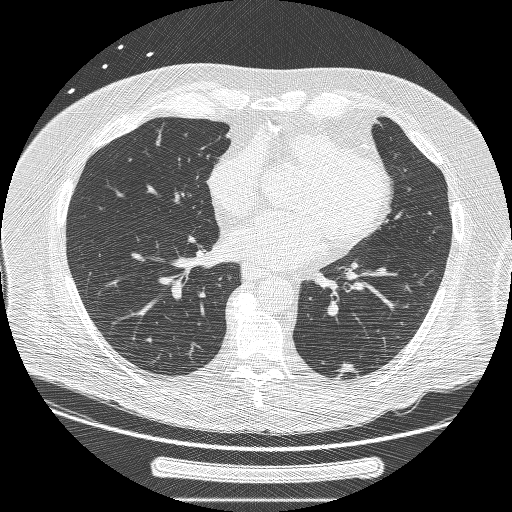
Slice 95/239 of a chest CT, counting up from the lowest; image width 407 mm, slice thickness 1.25 mm. Pulmonary nodule at left=337, top=363, right=359, bottom=378 (box = the union of the readers' outlines on this slice), outlined by two of the four readers; longest diameter on this slice 16.0 mm on average over the two outlines (14.6–17.4 mm). Ratings, by the readers' most common answer with dissent counted, for the whole nodule: texture 5/5 (solid), both readers agreeing; margin split among the readers: 3/5 (one), 4/5 (one); sphericity split among the readers: 1/5 (linear) (one), 3/5 (ovoid) (one); calcification absent, both readers agreeing; internal structure soft tissue, both readers agreeing; subtlety 4/5 from both readers; malignancy likelihood 4/5, both readers agreeing. Scale key (1–5): texture non-solid→solid, margin indistinct→circumscribed, sphericity linear→round, subtlety extremely subtle→obvious, malignancy likelihood highly unlikely→highly suspicious of cancer. Box edges are in pixels from the top-left corner of the image.
Tube voltage 120 kVp; convolution kernel BONE.